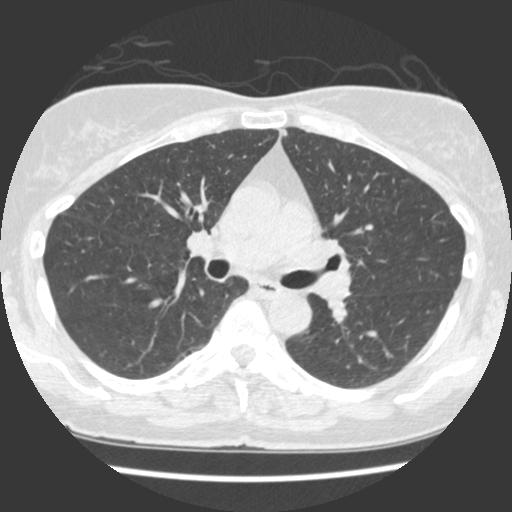
Axial slice 231 of 429 of a chest CT (slice 1 is the lowest), reconstructed with the STANDARD kernel at 120 kVp; 1.25 mm slice thickness and 300 mm image width.
Two pulmonary nodules are outlined on this slice; from the image's left to its right: (1) Pulmonary nodule outlined by one of the four readers; box left=282, top=129, right=288, bottom=137 (that reader's outline on this slice); longest diameter on this slice 5.2 mm. Ratings by that reader, for the whole nodule: texture 5/5 (solid); margin 2/5; sphericity 2/5; calcification absent; internal structure soft tissue; subtlety 2/5; malignancy likelihood 1/5. (2) Pulmonary nodule at left=364, top=223, right=374, bottom=231 (box = the union of the readers' outlines on this slice), outlined by all four readers; longest diameter on this slice 5.6 mm on average over the four outlines (4.7–6.3 mm). Ratings, by the readers' most common answer with dissent counted, for the whole nodule: texture 5/5 (solid), all four readers agreeing; margin 4/5 by two of four readers; the rest gave 3/5 (one), 5/5 (circumscribed) (one); sphericity 4/5, all four readers agreeing; calcification absent, all four readers agreeing; internal structure soft tissue, all four readers agreeing; subtlety split among the readers: 3/5 (two), 4/5 (two); malignancy likelihood 2/5 by two of four readers; the rest gave 1/5 (one), 3/5 (one). Scale key (1–5): texture non-solid→solid, margin indistinct→circumscribed, sphericity linear→round, subtlety extremely subtle→obvious, malignancy likelihood highly unlikely→highly suspicious of cancer. Box edges are in pixels from the top-left corner of the image.